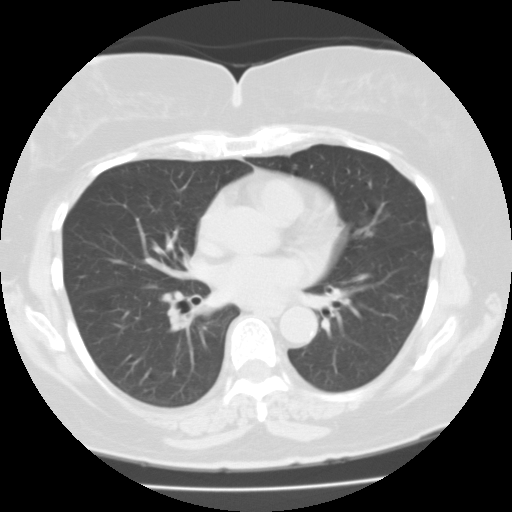
Chest CT, axial plane, 135 kVp, kernel FC01. Slice 61/112 from the bottom of the scan; thickness 3.00 mm; image width 333 mm.
Pulmonary nodule, outlined by three of the four readers, one of them on this slice. Box on this slice left=293, top=163, right=298, bottom=170, the one reader's outline on this slice; longest diameter on this slice 5.2 mm. The readers' ratings, as ranges where they differ, for the whole nodule: texture 5/5 (solid) from all three readers; margin 5/5 (circumscribed), all three readers agreeing; sphericity from 3/5 (ovoid) to 5/5 (round) across the three readers; calcification solid calcification from all three readers; internal structure soft tissue, all three readers agreeing; subtlety rated between 4 and 5 out of 5 by the three readers; malignancy likelihood 1/5 from all three readers. Scale key (1–5): texture non-solid→solid, margin indistinct→circumscribed, sphericity linear→round, subtlety extremely subtle→obvious, malignancy likelihood highly unlikely→highly suspicious of cancer. Box edges are in pixels from the top-left corner of the image.